Axial slice 63 of 109 of a chest CT (slice 1 is the lowest), reconstructed with the FC01 kernel at 135 kVp; 3.00 mm slice thickness and 344 mm image width.
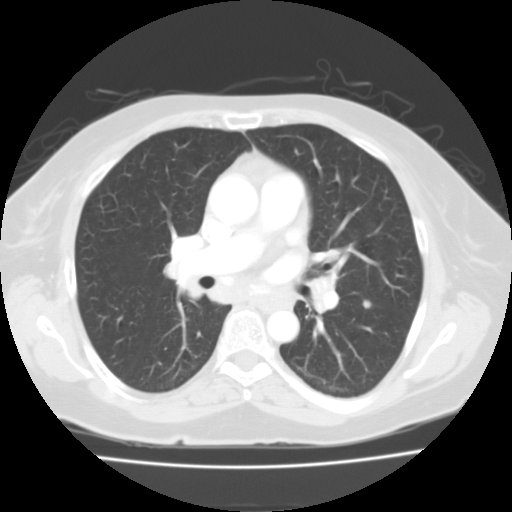
Pulmonary nodule, outlined by all four readers. Box on this slice left=362, top=300, right=372, bottom=309, the union of the readers' outlines on this slice; the four outlines give a longest diameter on this slice between 6.7 and 7.1 mm. Ratings across the readers, for the whole nodule: texture 5/5 (solid) from all four readers; margin from 4/5 to 5/5 (circumscribed) across the four readers; sphericity from 3/5 (ovoid) to 5/5 (round) across the four readers; calcification absent, all four readers agreeing; internal structure soft tissue, all four readers agreeing; subtlety rated between 3 and 5 out of 5 by the four readers; malignancy likelihood 1–3/5 (the readers disagree). Scale key (1–5): texture non-solid→solid, margin indistinct→circumscribed, sphericity linear→round, subtlety extremely subtle→obvious, malignancy likelihood highly unlikely→highly suspicious of cancer. Box edges are in pixels from the top-left corner of the image.